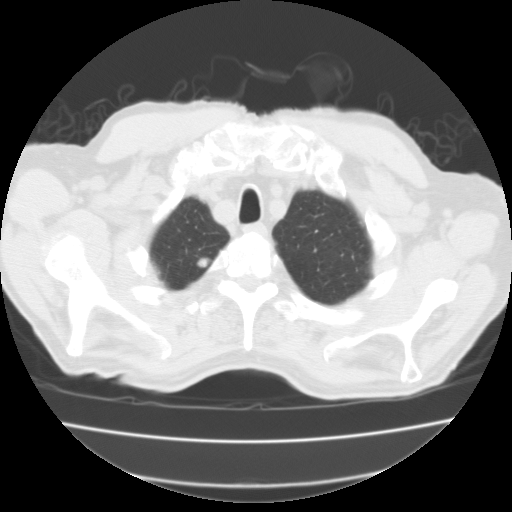
Axial chest CT slice 88 of 111 (counted from the lowest slice); tube voltage 135 kVp, convolution kernel FC01; slices 3.00 mm thick, image width 366 mm.
Pulmonary nodule outlined by all four readers; box left=197, top=257, right=210, bottom=268 (the union of the readers' outlines on this slice); median longest diameter on this slice 9.8 mm (readers' outlines 9.0–10.2 mm). Ratings, median across the readers with their spread, for the whole nodule: texture 5/5 (solid), all four readers agreeing; margin 5/5 (circumscribed) from all four readers; median sphericity 4/5 (readers ranged 4/5 to 5/5 (round)); calcification absent from all four readers; internal structure soft tissue, all four readers agreeing; subtlety 5/5 at the median of four readers, spread 3–5; malignancy likelihood 3/5 at the median of four readers, spread 2–4. Scale key (1–5): texture non-solid→solid, margin indistinct→circumscribed, sphericity linear→round, subtlety extremely subtle→obvious, malignancy likelihood highly unlikely→highly suspicious of cancer. Box edges are in pixels from the top-left corner of the image.